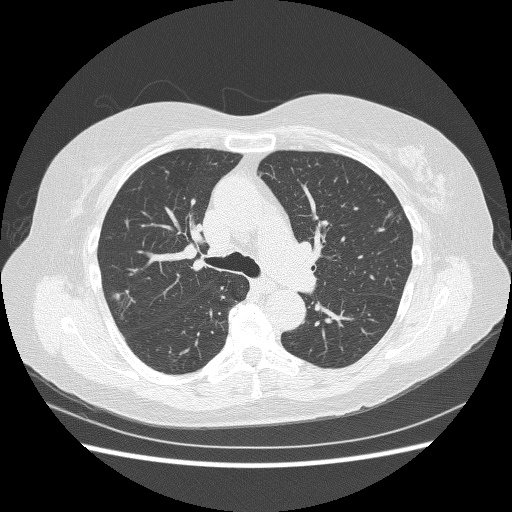
Chest CT, axial plane, 120 kVp, kernel BONE. Slice 161/240 from the bottom of the scan; thickness 1.25 mm; image width 360 mm.
Pulmonary nodule, outlined by one of the four readers. Box on this slice left=114, top=294, right=119, bottom=300, that reader's outline on this slice; longest diameter on this slice 5.5 mm. That reader's ratings, for the whole nodule: texture 5/5 (solid); margin 5/5 (circumscribed); sphericity 4/5; calcification absent; internal structure soft tissue; subtlety 4/5; malignancy likelihood 2/5. Scale key (1–5): texture non-solid→solid, margin indistinct→circumscribed, sphericity linear→round, subtlety extremely subtle→obvious, malignancy likelihood highly unlikely→highly suspicious of cancer. Box edges are in pixels from the top-left corner of the image.